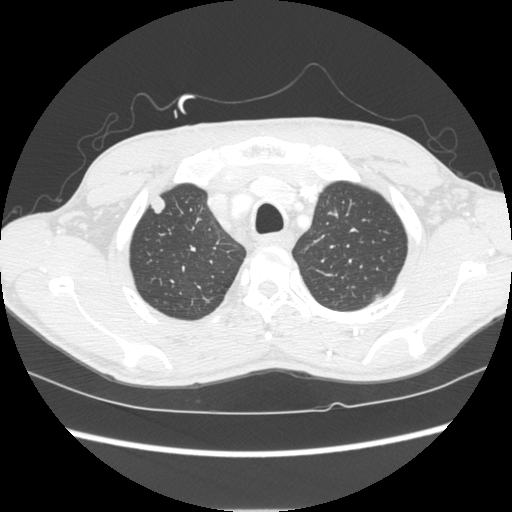
Axial chest CT slice 218 of 261 (counted from the lowest slice); tube voltage 120 kVp, convolution kernel STANDARD; slices 1.25 mm thick, image width 350 mm.
Pulmonary nodule at left=150, top=196, right=166, bottom=214 (box = the union of the readers' outlines on this slice), outlined by all four readers; longest diameter on this slice 12.0 mm on average over the four outlines (10.5–12.6 mm). The readers' prevailing ratings and who disagreed, for the whole nodule: texture 5/5 (solid), all four readers agreeing; margin 5/5 (circumscribed), all four readers agreeing; sphericity split among the readers: 4/5 (two), 5/5 (round) (two); calcification absent from all four readers; internal structure soft tissue from all four readers; subtlety 5/5 by two of four readers; the rest gave 3/5 (one), 4/5 (one); malignancy likelihood 4/5 by two of four readers; the rest gave 2/5 (one), 5/5 (one). Scale key (1–5): texture non-solid→solid, margin indistinct→circumscribed, sphericity linear→round, subtlety extremely subtle→obvious, malignancy likelihood highly unlikely→highly suspicious of cancer. Box edges are in pixels from the top-left corner of the image.